One axial slice (72 of 140, counting up from the lowest) of a chest CT acquired at 120 kVp with the LUNG kernel; the image is 400 mm wide and the slice is 2.50 mm thick.
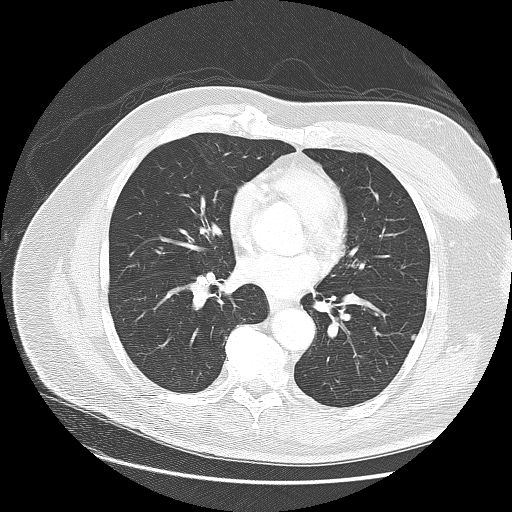
Pulmonary nodule, outlined by three of the four readers. Box on this slice left=410, top=334, right=416, bottom=341, the union of the readers' outlines on this slice; longest diameter on this slice 3.9–5.6 mm across the three outlines. Ratings across the readers, for the whole nodule: texture 5/5 (solid), all three readers agreeing; margin from 4/5 to 5/5 (circumscribed) across the three readers; sphericity from 2/5 to 3/5 (ovoid) across the three readers; calcification: absent (two), central calcification (one); internal structure soft tissue, all three readers agreeing; subtlety 3–4/5 (the readers disagree); malignancy likelihood from 2/5 to 4/5 across the three readers. Scale key (1–5): texture non-solid→solid, margin indistinct→circumscribed, sphericity linear→round, subtlety extremely subtle→obvious, malignancy likelihood highly unlikely→highly suspicious of cancer. Box edges are in pixels from the top-left corner of the image.